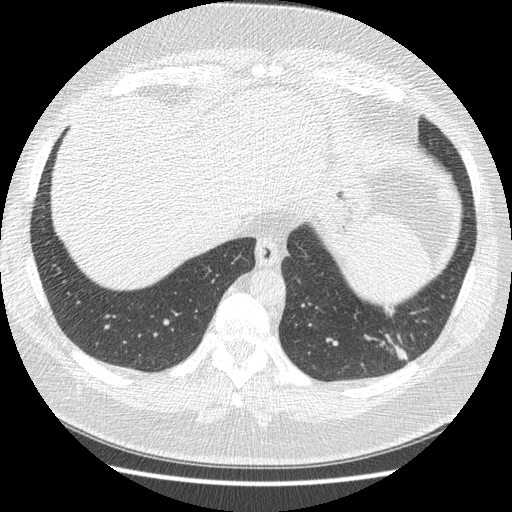
Axial chest CT slice 68 of 421 (counted from the lowest slice); tube voltage 120 kVp, convolution kernel STANDARD; slices 1.25 mm thick, image width 360 mm.
Pulmonary nodule at left=380, top=307, right=407, bottom=361 (box = the union of the readers' outlines on this slice), outlined four times (the source holds four more outlines, not used); longest diameter on this slice 24.1 mm on average over the four outlines (9.6–40.3 mm). The readers' prevailing ratings and who disagreed, for the whole nodule: most readers (three of four) put texture at 5/5 (solid), others 4/5 (one); most readers (three of four) put margin at 4/5, others 3/5 (one); sphericity 2/5 by two of four readers; the rest gave 3/5 (ovoid) (one), 4/5 (one); calcification absent, all four readers agreeing; internal structure soft tissue from all four readers; subtlety 5/5 by three of four readers; the rest gave 4/5 (one); malignancy likelihood split among the readers: 2/5 (one), 3/5 (one), 4/5 (one), 5/5 (one). Scale key (1–5): texture non-solid→solid, margin indistinct→circumscribed, sphericity linear→round, subtlety extremely subtle→obvious, malignancy likelihood highly unlikely→highly suspicious of cancer. Box edges are in pixels from the top-left corner of the image.